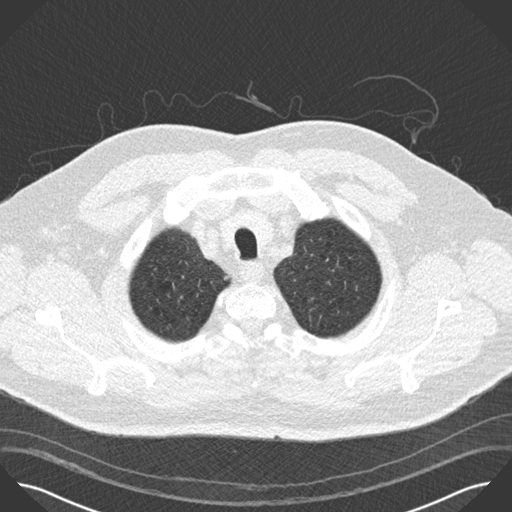
Chest CT, axial plane, 120 kVp, kernel B30f. Slice 180/199 from the bottom of the scan; thickness 2.00 mm; image width 390 mm.
Pulmonary nodule outlined by two of the four readers; box left=223, top=275, right=228, bottom=280 (the union of the readers' outlines on this slice); median longest diameter on this slice 4.7 mm (readers' outlines 4.4–4.9 mm). Median ratings and the readers' spread, for the whole nodule: texture 5/5 (solid), both readers agreeing; margin 5/5 (circumscribed), both readers agreeing; sphericity 4/5 at the median of two readers, spread 3/5 (ovoid) to 5/5 (round); calcification split among the readers: absent (one), non-central calcification (one); internal structure soft tissue from both readers; median subtlety 4.5/5 (readers ranged 4–5); malignancy likelihood 2/5 from both readers. Scale key (1–5): texture non-solid→solid, margin indistinct→circumscribed, sphericity linear→round, subtlety extremely subtle→obvious, malignancy likelihood highly unlikely→highly suspicious of cancer. Box edges are in pixels from the top-left corner of the image.